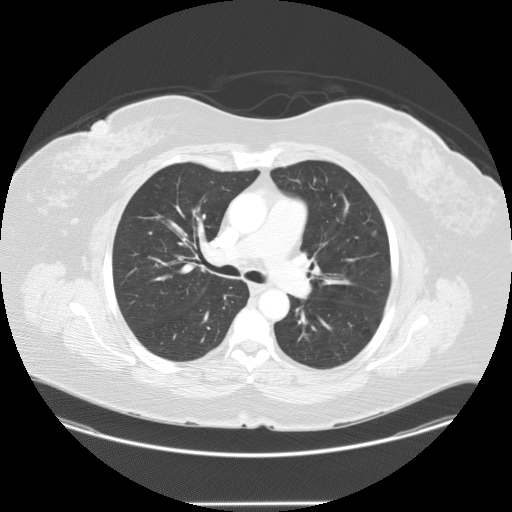
One axial slice (51 of 95, counting up from the lowest) of a chest CT acquired at 120 kVp with the STANDARD kernel; the image is 440 mm wide and the slice is 2.50 mm thick.
Pulmonary nodule, outlined by all four readers, two of them on this slice. Box on this slice left=371, top=231, right=377, bottom=237, the union of the readers' outlines on this slice; longest diameter on this slice 5.8 mm on average over the two outlines (5.5–6.2 mm). Ratings, by the readers' most common answer with dissent counted, for the whole nodule: texture 5/5 (solid) from all four readers; most readers (three of four) put margin at 4/5, others 5/5 (circumscribed) (one); sphericity 4/5 by two of four readers; the rest gave 3/5 (ovoid) (one), 5/5 (round) (one); calcification absent from all four readers; internal structure soft tissue, all four readers agreeing; most readers (three of four) put subtlety at 3/5, others 4/5 (one); malignancy likelihood split among the readers: 2/5 (two), 3/5 (two). Scale key (1–5): texture non-solid→solid, margin indistinct→circumscribed, sphericity linear→round, subtlety extremely subtle→obvious, malignancy likelihood highly unlikely→highly suspicious of cancer. Box edges are in pixels from the top-left corner of the image.